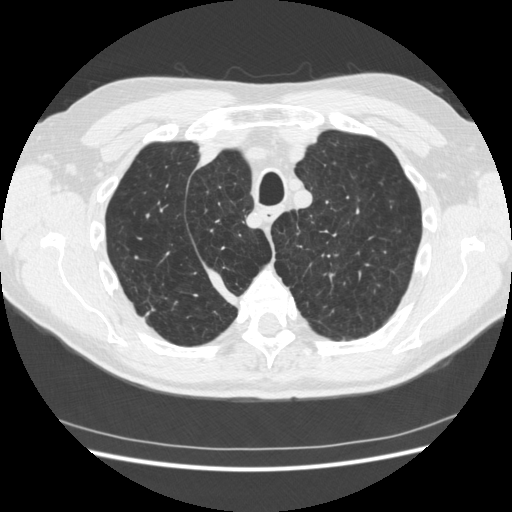
Axial chest CT slice 373 of 481 (counted from the lowest slice); 1.25 mm thick, image width 360 mm. Pulmonary nodule at left=140, top=296, right=158, bottom=319 (box = the one reader's outline on this slice), outlined by all four readers, one of them on this slice; longest diameter on this slice 16.9 mm. Ratings, by the readers' most common answer with dissent counted, for the whole nodule: texture 5/5 (solid) by three of four readers; the rest gave 4/5 (one); margin split among the readers: 1/5 (indistinct) (one), 2/5 (one), 3/5 (one), 4/5 (one); sphericity split among the readers: 2/5 (one), 3/5 (ovoid) (one), 4/5 (one), 5/5 (round) (one); calcification absent, all four readers agreeing; internal structure soft tissue, all four readers agreeing; subtlety 5/5 from all four readers; most readers (three of four) put malignancy likelihood at 5/5, others 4/5 (one). Scale key (1–5): texture non-solid→solid, margin indistinct→circumscribed, sphericity linear→round, subtlety extremely subtle→obvious, malignancy likelihood highly unlikely→highly suspicious of cancer. Box edges are in pixels from the top-left corner of the image.
Acquired at 120 kVp and reconstructed with the STANDARD kernel.